Axial slice 126 of 261 of a chest CT (slice 1 is the lowest), reconstructed with the BONE kernel at 120 kVp; 1.25 mm slice thickness and 360 mm image width.
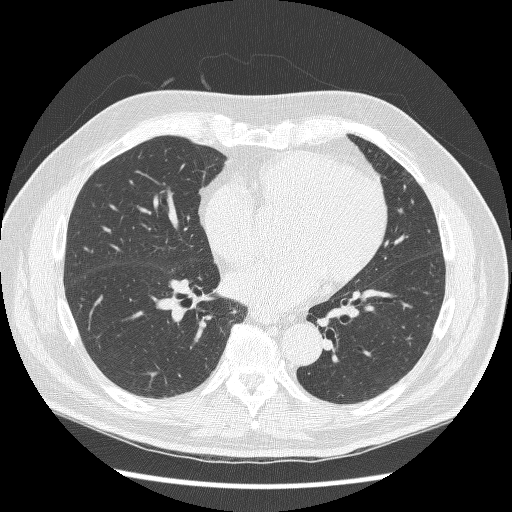
This slice carries no reader outline of a nodule 3 mm or larger.